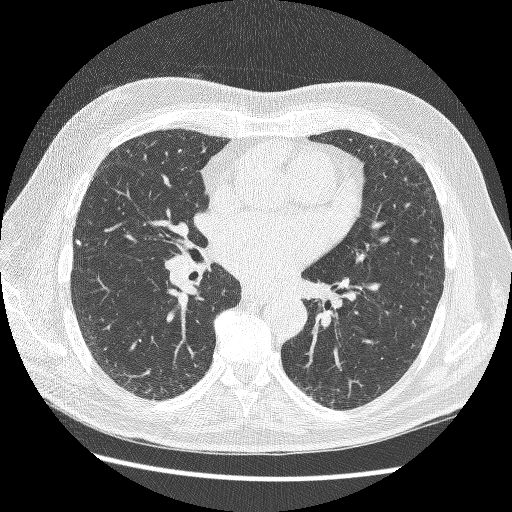
One axial slice (138 of 264, counting up from the lowest) of a chest CT acquired at 120 kVp with the BONE kernel; the image is 360 mm wide and the slice is 1.25 mm thick.
Pulmonary nodule outlined by all four readers; box left=75, top=239, right=81, bottom=246 (the union of the readers' outlines on this slice); median longest diameter on this slice 5.0 mm (readers' outlines 4.5–6.0 mm). Ratings, median across the readers with their spread, for the whole nodule: median texture 5/5 (solid) (readers ranged 4/5 to 5/5 (solid)); median margin 4.5/5 (readers ranged 3/5 to 5/5 (circumscribed)); median sphericity 2.5/5 (readers ranged 2/5 to 4/5); calcification: solid calcification (three), absent (one); internal structure soft tissue from all four readers; subtlety 3.5/5 at the median of four readers, spread 2–5; malignancy likelihood 1/5, all four readers agreeing. Scale key (1–5): texture non-solid→solid, margin indistinct→circumscribed, sphericity linear→round, subtlety extremely subtle→obvious, malignancy likelihood highly unlikely→highly suspicious of cancer. Box edges are in pixels from the top-left corner of the image.